One axial slice (99 of 181, counting up from the lowest) of a chest CT acquired at 120 kVp with the B30f kernel; the image is 370 mm wide and the slice is 2.00 mm thick.
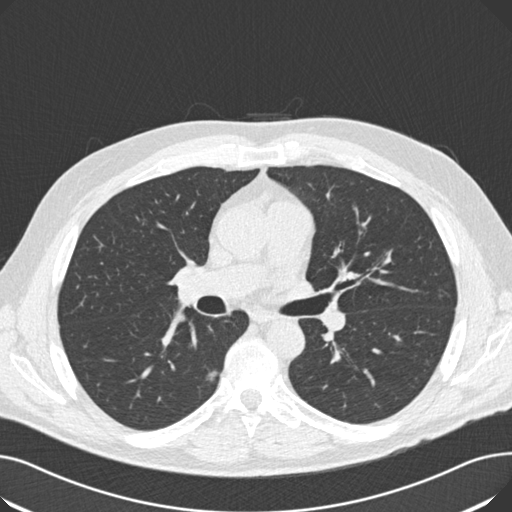
Pulmonary nodule at left=205, top=370, right=218, bottom=382 (box = the union of the readers' outlines on this slice), outlined by two of the four readers; longest diameter on this slice 9.6 mm on average over the two outlines (8.7–10.4 mm). Ratings, by the readers' most common answer with dissent counted, for the whole nodule: texture split among the readers: 2/5 (one), 4/5 (one); margin split among the readers: 3/5 (one), 4/5 (one); sphericity split among the readers: 3/5 (ovoid) (one), 4/5 (one); calcification absent, both readers agreeing; internal structure soft tissue from both readers; subtlety 4/5, both readers agreeing; malignancy likelihood split among the readers: 3/5 (one), 4/5 (one). Scale key (1–5): texture non-solid→solid, margin indistinct→circumscribed, sphericity linear→round, subtlety extremely subtle→obvious, malignancy likelihood highly unlikely→highly suspicious of cancer. Box edges are in pixels from the top-left corner of the image.